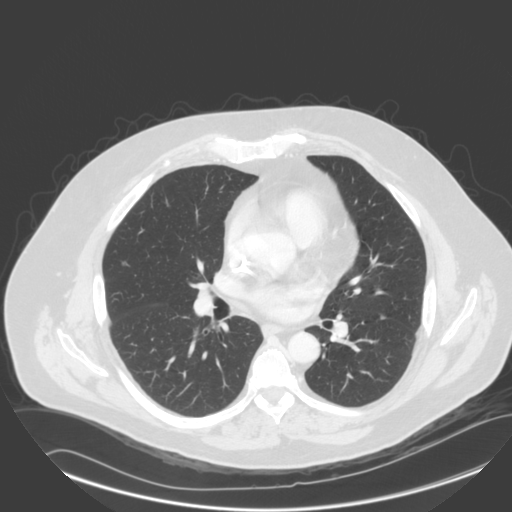
One axial slice (168 of 305, counting up from the lowest) of a chest CT acquired at 140 kVp with the B kernel; the image is 427 mm wide and the slice is 2.00 mm thick.
Pulmonary nodule, outlined by three of the four readers. Box on this slice left=121, top=261, right=127, bottom=267, the union of the readers' outlines on this slice; the three outlines give a longest diameter on this slice between 4.2 and 5.6 mm. Ratings across the readers, for the whole nodule: texture from 3/5 (part-solid) to 5/5 (solid) across the three readers; margin from 4/5 to 5/5 (circumscribed) across the three readers; sphericity from 4/5 to 5/5 (round) across the three readers; calcification absent, all three readers agreeing; internal structure soft tissue, all three readers agreeing; subtlety 4/5, all three readers agreeing; malignancy likelihood rated between 2 and 3 out of 5 by the three readers. Scale key (1–5): texture non-solid→solid, margin indistinct→circumscribed, sphericity linear→round, subtlety extremely subtle→obvious, malignancy likelihood highly unlikely→highly suspicious of cancer. Box edges are in pixels from the top-left corner of the image.